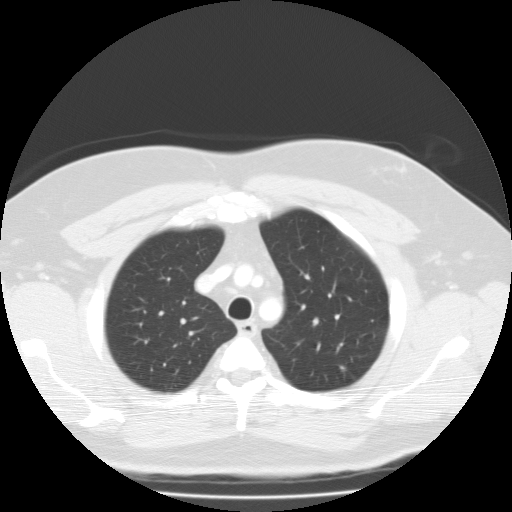
Chest CT, axial plane, 135 kVp, kernel FC01. Slice 101/126 from the bottom of the scan; thickness 3.00 mm; image width 381 mm.
Pulmonary nodule outlined by three of the four readers; box left=339, top=365, right=347, bottom=372 (the union of the readers' outlines on this slice); median longest diameter on this slice 6.4 mm (readers' outlines 5.7–6.4 mm). Ratings, median across the readers with their spread, for the whole nodule: texture 4/5 at the median of three readers, spread 4/5 to 5/5 (solid); median margin 3/5 (readers ranged 3/5 to 5/5 (circumscribed)); sphericity 5/5 (round) at the median of three readers, spread 4/5 to 5/5 (round); calcification: absent (two), solid calcification (one); internal structure soft tissue from all three readers; subtlety 2/5 at the median of three readers, spread 2–3; malignancy likelihood 3/5 at the median of three readers, spread 1–3. Scale key (1–5): texture non-solid→solid, margin indistinct→circumscribed, sphericity linear→round, subtlety extremely subtle→obvious, malignancy likelihood highly unlikely→highly suspicious of cancer. Box edges are in pixels from the top-left corner of the image.